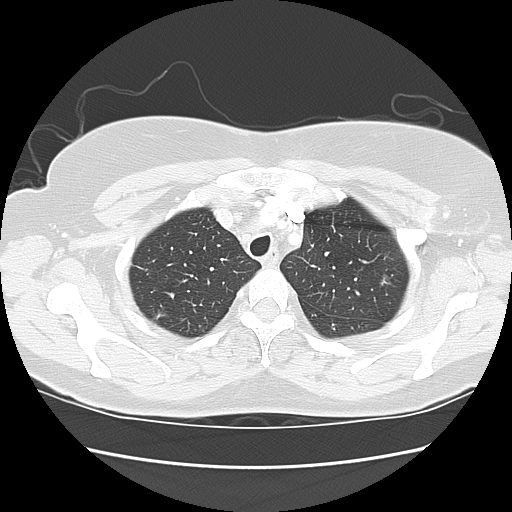
One axial slice (109 of 130, counting up from the lowest) of a chest CT acquired at 120 kVp with the LUNG kernel; the image is 340 mm wide and the slice is 2.50 mm thick.
Pulmonary nodule at left=382, top=274, right=388, bottom=282 (box = that reader's outline on this slice), outlined by one of the four readers; longest diameter on this slice 5.9 mm. That reader's ratings, for the whole nodule: texture 3/5 (part-solid); margin 1/5 (indistinct); sphericity 4/5; calcification absent; internal structure soft tissue; subtlety 2/5; malignancy likelihood 3/5. Scale key (1–5): texture non-solid→solid, margin indistinct→circumscribed, sphericity linear→round, subtlety extremely subtle→obvious, malignancy likelihood highly unlikely→highly suspicious of cancer. Box edges are in pixels from the top-left corner of the image.